One axial slice (315 of 376, counting up from the lowest) of a chest CT acquired at 120 kVp with the B30f kernel; the image is 236 mm wide and the slice is 0.75 mm thick.
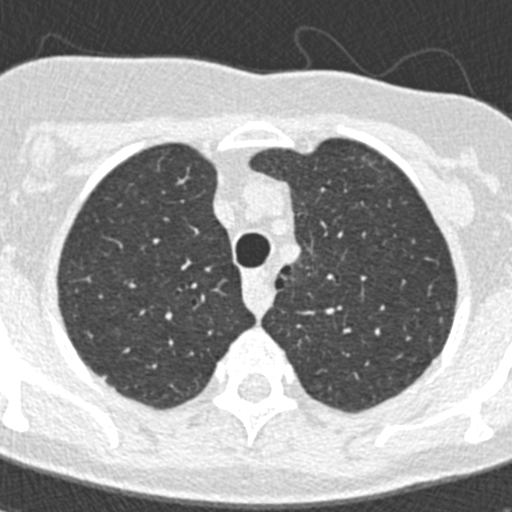
Pulmonary nodule at left=102, top=374, right=108, bottom=379 (box = that reader's outline on this slice), outlined by one of the four readers; longest diameter on this slice 3.0 mm. Ratings by that reader, for the whole nodule: texture 5/5 (solid); margin 4/5; sphericity 3/5 (ovoid); calcification absent; internal structure soft tissue; subtlety 5/5; malignancy likelihood 3/5. Scale key (1–5): texture non-solid→solid, margin indistinct→circumscribed, sphericity linear→round, subtlety extremely subtle→obvious, malignancy likelihood highly unlikely→highly suspicious of cancer. Box edges are in pixels from the top-left corner of the image.